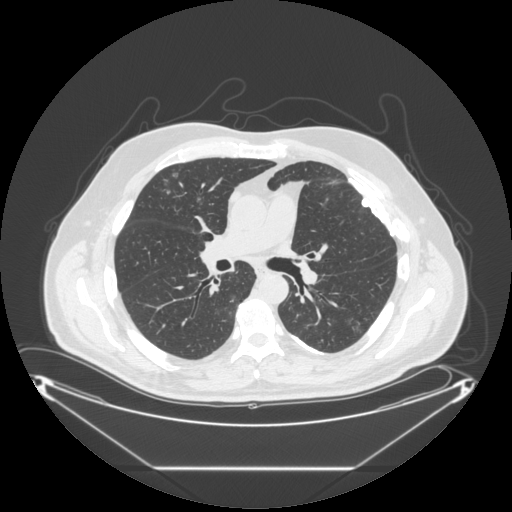
Slice 167/297 of a chest CT, counting up from the lowest; image width 486 mm, slice thickness 1.25 mm. Pulmonary nodule outlined by two of the four readers; box left=172, top=172, right=179, bottom=179 (the union of the readers' outlines on this slice); longest diameter on this slice 6.9 mm on average over the two outlines (6.4–7.4 mm). The readers' prevailing ratings and who disagreed, for the whole nodule: texture 1/5 (non-solid) from both readers; margin 2/5, both readers agreeing; sphericity 5/5 (round), both readers agreeing; calcification absent, both readers agreeing; internal structure soft tissue, both readers agreeing; subtlety split among the readers: 1/5 (one), 2/5 (one); malignancy likelihood split among the readers: 2/5 (one), 3/5 (one). Scale key (1–5): texture non-solid→solid, margin indistinct→circumscribed, sphericity linear→round, subtlety extremely subtle→obvious, malignancy likelihood highly unlikely→highly suspicious of cancer. Box edges are in pixels from the top-left corner of the image.
Scan settings: 120 kVp, STANDARD reconstruction kernel.